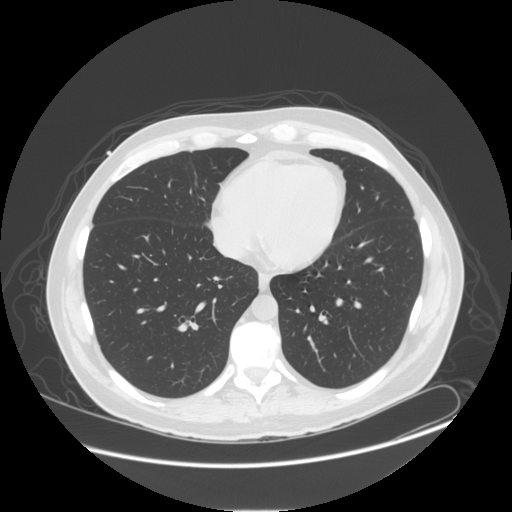
Axial chest CT slice 56 of 143 (counted from the lowest slice); tube voltage 120 kVp, convolution kernel STANDARD; slices 2.50 mm thick, image width 440 mm.
The readers outlined no nodule of 3 mm or more on this slice.